Axial chest CT slice 51 of 280 (counted from the lowest slice); tube voltage 120 kVp, convolution kernel D; slices 1.00 mm thick, image width 289 mm.
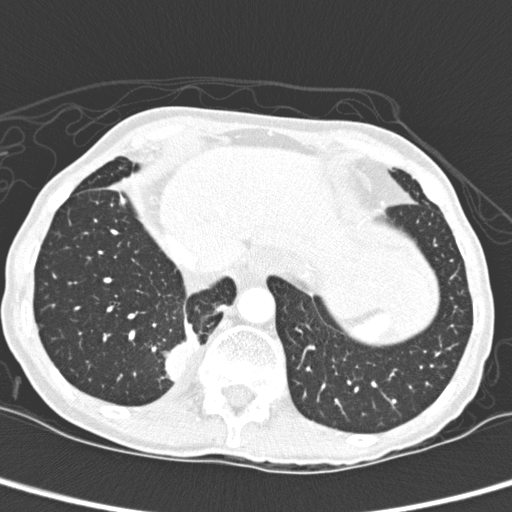
Pulmonary nodule, outlined by two of the four readers. Box on this slice left=165, top=319, right=200, bottom=381, the union of the readers' outlines on this slice; median longest diameter on this slice 31.7 mm (readers' outlines 28.0–35.3 mm). Median ratings and the readers' spread, for the whole nodule: texture 5/5 (solid), both readers agreeing; margin 4/5, both readers agreeing; sphericity 3/5 (ovoid) from both readers; calcification absent from both readers; internal structure soft tissue from both readers; subtlety 5/5, both readers agreeing; median malignancy likelihood 2.5/5 (readers ranged 2–3). Scale key (1–5): texture non-solid→solid, margin indistinct→circumscribed, sphericity linear→round, subtlety extremely subtle→obvious, malignancy likelihood highly unlikely→highly suspicious of cancer. Box edges are in pixels from the top-left corner of the image.